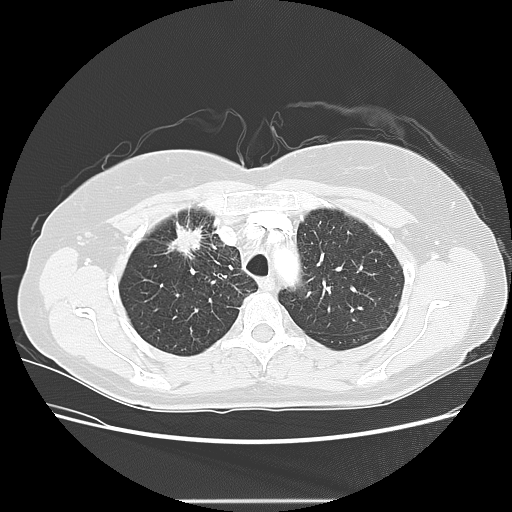
Chest CT, axial plane, 120 kVp, kernel LUNG. Slice 107/130 from the bottom of the scan; thickness 2.50 mm; image width 360 mm.
Pulmonary nodule, outlined by three of the four readers. Box on this slice left=165, top=221, right=206, bottom=259, the union of the readers' outlines on this slice; longest diameter on this slice 25.4–30.2 mm across the three outlines. The readers' ratings, as ranges where they differ, for the whole nodule: texture from 4/5 to 5/5 (solid) across the three readers; margin from 3/5 to 5/5 (circumscribed) across the three readers; sphericity from 3/5 (ovoid) to 5/5 (round) across the three readers; calcification absent, all three readers agreeing; internal structure soft tissue, all three readers agreeing; subtlety 5/5, all three readers agreeing; malignancy likelihood from 4/5 to 5/5 across the three readers. Scale key (1–5): texture non-solid→solid, margin indistinct→circumscribed, sphericity linear→round, subtlety extremely subtle→obvious, malignancy likelihood highly unlikely→highly suspicious of cancer. Box edges are in pixels from the top-left corner of the image.